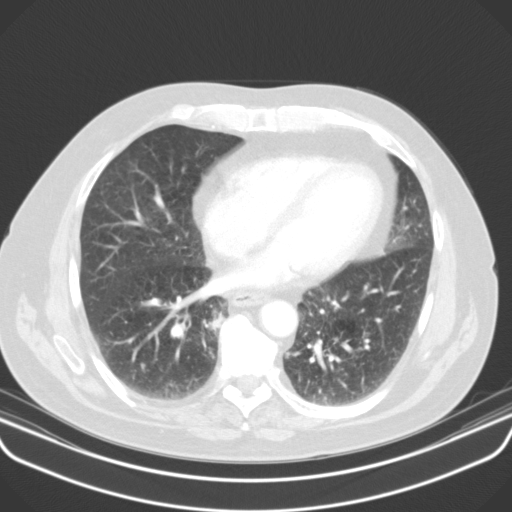
One axial slice (50 of 107, counting up from the lowest) of a chest CT acquired at 130 kVp with the B31s kernel; the image is 380 mm wide and the slice is 3.00 mm thick.
Pulmonary nodule, outlined by one of the four readers. Box on this slice left=204, top=310, right=225, bottom=331, that reader's outline on this slice; longest diameter on this slice 16.0 mm. That reader's ratings, for the whole nodule: texture 4/5; margin 4/5; sphericity 3/5 (ovoid); calcification absent; internal structure soft tissue; subtlety 4/5; malignancy likelihood 3/5. Scale key (1–5): texture non-solid→solid, margin indistinct→circumscribed, sphericity linear→round, subtlety extremely subtle→obvious, malignancy likelihood highly unlikely→highly suspicious of cancer. Box edges are in pixels from the top-left corner of the image.